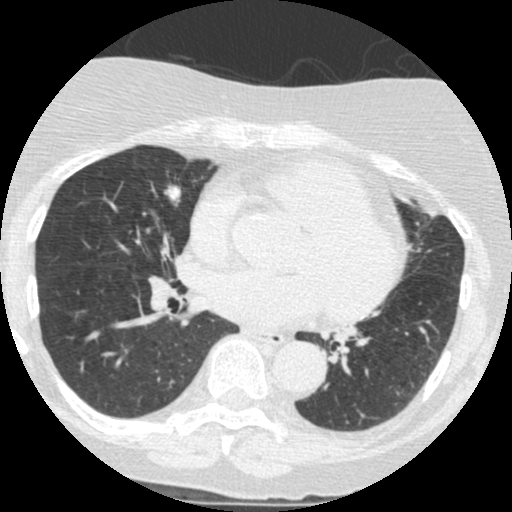
Axial chest CT slice 175 of 426 (counted from the lowest slice); tube voltage 120 kVp, convolution kernel STANDARD; slices 1.25 mm thick, image width 280 mm.
Pulmonary nodule, outlined by all four readers. Box on this slice left=164, top=185, right=181, bottom=206, the union of the readers' outlines on this slice; median longest diameter on this slice 11.1 mm (readers' outlines 10.2–12.2 mm). Median ratings and the readers' spread, for the whole nodule: texture 5/5 (solid) at the median of four readers, spread 4/5 to 5/5 (solid); median margin 3.5/5 (readers ranged 2/5 to 5/5 (circumscribed)); median sphericity 4/5 (readers ranged 3/5 (ovoid) to 5/5 (round)); calcification: absent (three), non-central calcification (one); internal structure soft tissue, all four readers agreeing; median subtlety 4.5/5 (readers ranged 3–5); malignancy likelihood 3.5/5 at the median of four readers, spread 2–4. Scale key (1–5): texture non-solid→solid, margin indistinct→circumscribed, sphericity linear→round, subtlety extremely subtle→obvious, malignancy likelihood highly unlikely→highly suspicious of cancer. Box edges are in pixels from the top-left corner of the image.